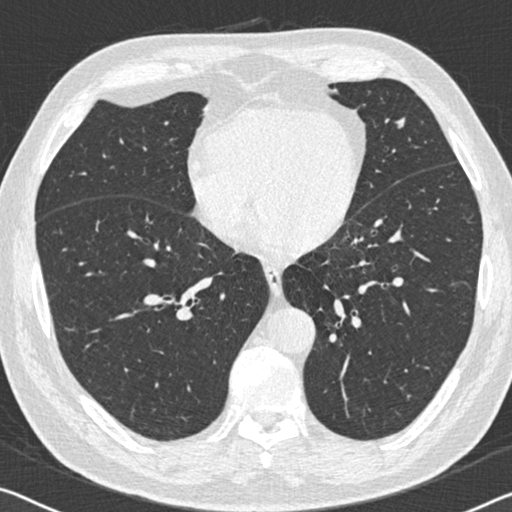
Axial slice 240 of 536 of a chest CT (slice 1 is the lowest), reconstructed with the B30f kernel at 120 kVp; 0.75 mm slice thickness and 336 mm image width.
Pulmonary nodule at left=395, top=117, right=404, bottom=128 (box = that reader's outline on this slice), outlined by one of the four readers; longest diameter on this slice 7.9 mm. Ratings by that reader, for the whole nodule: texture 5/5 (solid); margin 4/5; sphericity 3/5 (ovoid); calcification absent; internal structure soft tissue; subtlety 4/5; malignancy likelihood 2/5. Scale key (1–5): texture non-solid→solid, margin indistinct→circumscribed, sphericity linear→round, subtlety extremely subtle→obvious, malignancy likelihood highly unlikely→highly suspicious of cancer. Box edges are in pixels from the top-left corner of the image.